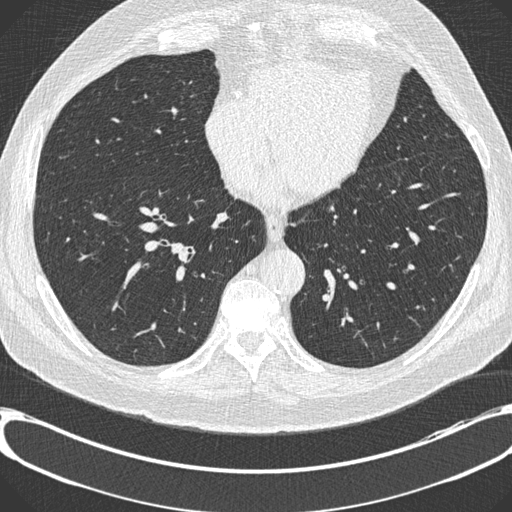
Axial chest CT slice 300 of 730 (counted from the lowest slice); 0.60 mm thick, image width 374 mm. Pulmonary nodule, outlined by one of the four readers. Box on this slice left=416, top=306, right=420, bottom=309, that reader's outline on this slice; longest diameter on this slice 3.3 mm. Ratings by that reader, for the whole nodule: texture 5/5 (solid); margin 5/5 (circumscribed); sphericity 5/5 (round); calcification absent; internal structure soft tissue; subtlety 3/5; malignancy likelihood 2/5. Scale key (1–5): texture non-solid→solid, margin indistinct→circumscribed, sphericity linear→round, subtlety extremely subtle→obvious, malignancy likelihood highly unlikely→highly suspicious of cancer. Box edges are in pixels from the top-left corner of the image.
Scan settings: 120 kVp, B30f reconstruction kernel.